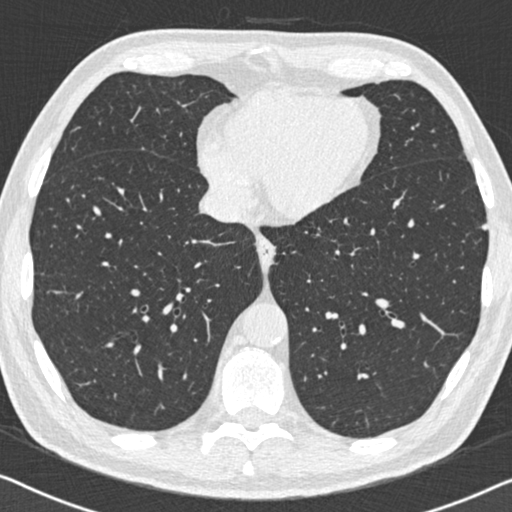
Axial slice 218 of 558 of a chest CT (slice 1 is the lowest), reconstructed with the B30f kernel at 120 kVp; 0.75 mm slice thickness and 332 mm image width.
Pulmonary nodule at left=481, top=223, right=487, bottom=231 (box = the union of the readers' outlines on this slice), outlined by two of the four readers; longest diameter on this slice 5.3–5.6 mm across the two outlines. Ratings across the readers, for the whole nodule: texture from 4/5 to 5/5 (solid) across the two readers; margin 4/5 from both readers; sphericity from 4/5 to 5/5 (round) across the two readers; calcification absent, both readers agreeing; internal structure soft tissue from both readers; subtlety 3–5/5 (the readers disagree); malignancy likelihood 2–3/5 (the readers disagree). Scale key (1–5): texture non-solid→solid, margin indistinct→circumscribed, sphericity linear→round, subtlety extremely subtle→obvious, malignancy likelihood highly unlikely→highly suspicious of cancer. Box edges are in pixels from the top-left corner of the image.